Axial slice 174 of 248 of a chest CT (slice 1 is the lowest), reconstructed with the STANDARD kernel at 120 kVp; 1.25 mm slice thickness and 360 mm image width.
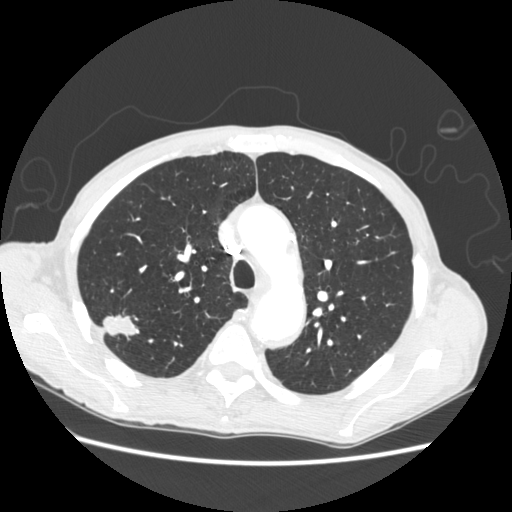
Pulmonary nodule at left=102, top=314, right=140, bottom=337 (box = the union of the readers' outlines on this slice), outlined by all four readers; median longest diameter on this slice 25.5 mm (readers' outlines 23.4–28.5 mm). Median ratings and the readers' spread, for the whole nodule: texture 5/5 (solid), all four readers agreeing; median margin 4.5/5 (readers ranged 2/5 to 5/5 (circumscribed)); median sphericity 3/5 (ovoid) (readers ranged 3/5 (ovoid) to 4/5); calcification absent, all four readers agreeing; internal structure soft tissue, all four readers agreeing; subtlety 5/5 from all four readers; median malignancy likelihood 5/5 (readers ranged 3–5). Scale key (1–5): texture non-solid→solid, margin indistinct→circumscribed, sphericity linear→round, subtlety extremely subtle→obvious, malignancy likelihood highly unlikely→highly suspicious of cancer. Box edges are in pixels from the top-left corner of the image.